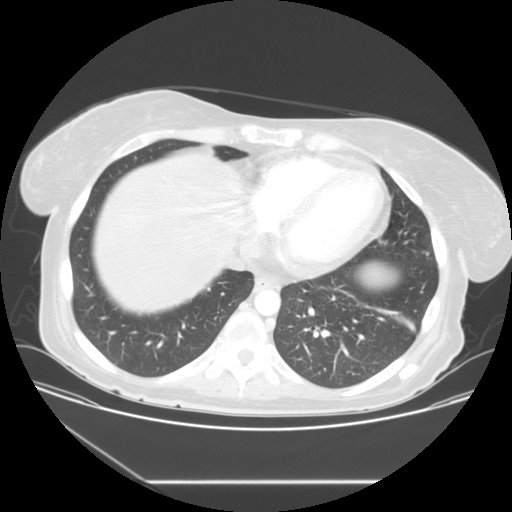
One axial slice (52 of 117, counting up from the lowest) of a chest CT acquired at 120 kVp with the STANDARD kernel; the image is 400 mm wide and the slice is 2.50 mm thick.
Pulmonary nodule, outlined by one of the four readers. Box on this slice left=426, top=252, right=430, bottom=255, that reader's outline on this slice; longest diameter on this slice 3.5 mm. That reader's ratings, for the whole nodule: texture 1/5 (non-solid); margin 2/5; sphericity 5/5 (round); calcification absent; internal structure soft tissue; subtlety 1/5; malignancy likelihood 2/5. Scale key (1–5): texture non-solid→solid, margin indistinct→circumscribed, sphericity linear→round, subtlety extremely subtle→obvious, malignancy likelihood highly unlikely→highly suspicious of cancer. Box edges are in pixels from the top-left corner of the image.